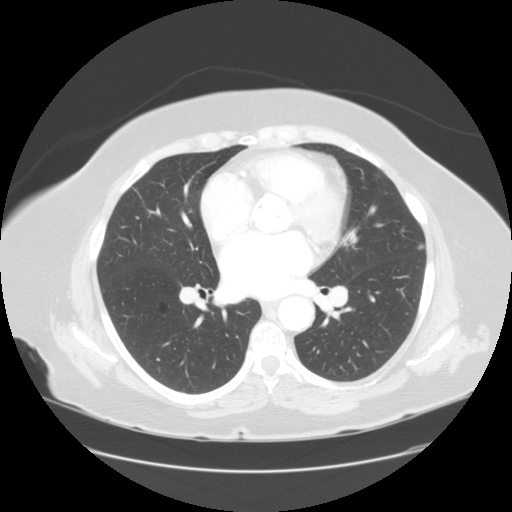
Slice 75/133 of a chest CT, counting up from the lowest; image width 400 mm, slice thickness 2.50 mm. Pulmonary nodule at left=418, top=243, right=424, bottom=250 (box = that reader's outline on this slice), outlined by one of the four readers; longest diameter on this slice 6.3 mm. That reader's ratings, for the whole nodule: texture 5/5 (solid); margin 5/5 (circumscribed); sphericity 4/5; calcification absent; internal structure soft tissue; subtlety 3/5; malignancy likelihood 2/5. Scale key (1–5): texture non-solid→solid, margin indistinct→circumscribed, sphericity linear→round, subtlety extremely subtle→obvious, malignancy likelihood highly unlikely→highly suspicious of cancer. Box edges are in pixels from the top-left corner of the image.
Acquired at 120 kVp and reconstructed with the STANDARD kernel.